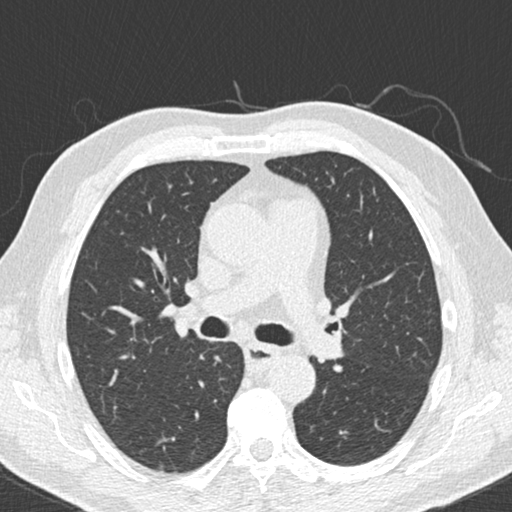
Chest CT, axial plane, 120 kVp, kernel B30f. Slice 123/197 from the bottom of the scan; thickness 2.00 mm; image width 320 mm.
No nodule of 3 mm or larger was outlined by any of the four readers on this slice.